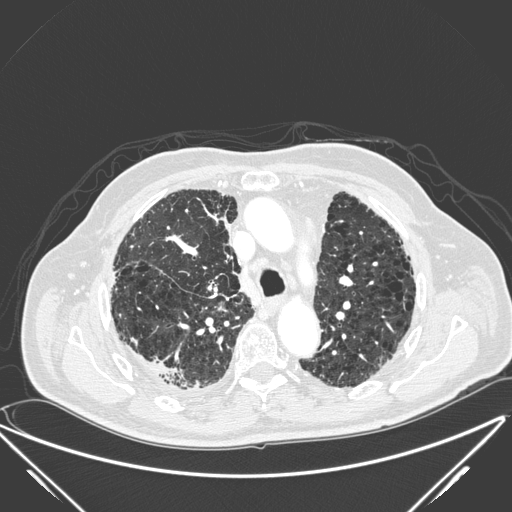
Chest CT, axial plane, 120 kVp, kernel D. Slice 159/278 from the bottom of the scan; thickness 1.00 mm; image width 416 mm.
Pulmonary nodule outlined by all four readers, two of them on this slice; box left=152, top=357, right=183, bottom=381 (the union of the readers' outlines on this slice); median longest diameter on this slice 28.0 mm (readers' outlines 28.0 mm). Ratings, median across the readers with their spread, for the whole nodule: texture 5/5 (solid), all four readers agreeing; median margin 2.5/5 (readers ranged 1/5 (indistinct) to 5/5 (circumscribed)); median sphericity 2/5 (readers ranged 2/5 to 5/5 (round)); calcification absent, all four readers agreeing; internal structure soft tissue, all four readers agreeing; subtlety 4.5/5 at the median of four readers, spread 4–5; malignancy likelihood 4.5/5 at the median of four readers, spread 3–5. Scale key (1–5): texture non-solid→solid, margin indistinct→circumscribed, sphericity linear→round, subtlety extremely subtle→obvious, malignancy likelihood highly unlikely→highly suspicious of cancer. Box edges are in pixels from the top-left corner of the image.